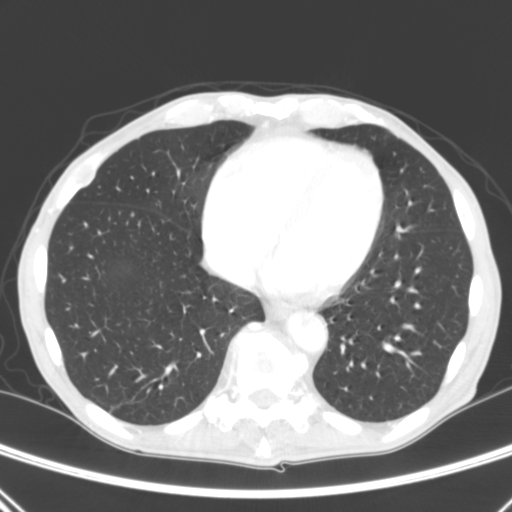
Axial slice 91 of 290 of a chest CT (slice 1 is the lowest), reconstructed with the B kernel at 120 kVp; 2.00 mm slice thickness and 327 mm image width.
Pulmonary nodule outlined by one of the four readers; box left=130, top=212, right=135, bottom=217 (that reader's outline on this slice); longest diameter on this slice 3.7 mm. That reader's ratings, for the whole nodule: texture 5/5 (solid); margin 5/5 (circumscribed); sphericity 5/5 (round); calcification absent; internal structure soft tissue; subtlety 5/5; malignancy likelihood 3/5. Scale key (1–5): texture non-solid→solid, margin indistinct→circumscribed, sphericity linear→round, subtlety extremely subtle→obvious, malignancy likelihood highly unlikely→highly suspicious of cancer. Box edges are in pixels from the top-left corner of the image.